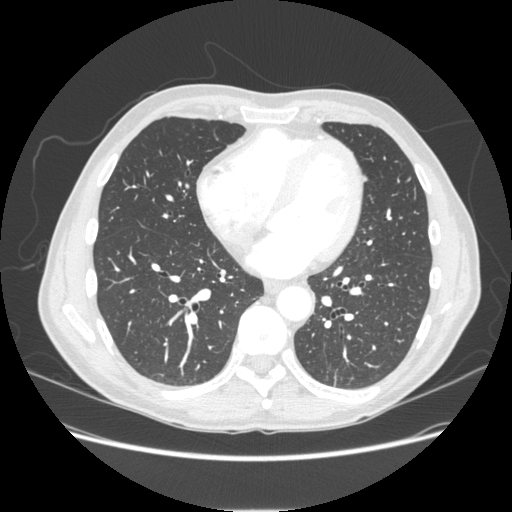
This is axial slice 97 of 253 (slice 1 is the lowest) of a chest CT; the image is 380 mm wide and the slice is 1.25 mm thick. Pulmonary nodule at left=405, top=177, right=411, bottom=182 (box = the union of the readers' outlines on this slice), outlined by three of the four readers, two of them on this slice; median longest diameter on this slice 4.6 mm (readers' outlines 4.5–4.8 mm). Median ratings and the readers' spread, for the whole nodule: texture 5/5 (solid) from all three readers; margin 5/5 (circumscribed), all three readers agreeing; sphericity 3/5 (ovoid) at the median of three readers, spread 2/5 to 4/5; calcification absent from all three readers; internal structure soft tissue from all three readers; median subtlety 3/5 (readers ranged 2–3); malignancy likelihood 2/5 at the median of three readers, spread 2–3. Scale key (1–5): texture non-solid→solid, margin indistinct→circumscribed, sphericity linear→round, subtlety extremely subtle→obvious, malignancy likelihood highly unlikely→highly suspicious of cancer. Box edges are in pixels from the top-left corner of the image.
Acquired at 120 kVp and reconstructed with the STANDARD kernel.